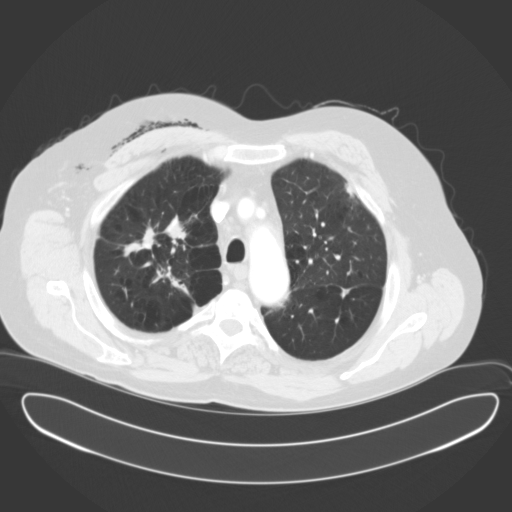
Axial chest CT slice 127 of 153 (counted from the lowest slice); 3.00 mm thick, image width 428 mm. Two pulmonary nodules are outlined on this slice; from the image's left to its right: (1) Pulmonary nodule outlined by two of the four readers; box left=341, top=288, right=350, bottom=298 (the union of the readers' outlines on this slice); longest diameter on this slice 9.0–9.5 mm across the two outlines. Ratings across the readers, for the whole nodule: texture 5/5 (solid), both readers agreeing; margin from 3/5 to 4/5 across the two readers; sphericity from 2/5 to 3/5 (ovoid) across the two readers; calcification absent from both readers; internal structure soft tissue from both readers; subtlety 4/5 from both readers; malignancy likelihood 1–3/5 (the readers disagree). (2) Pulmonary nodule, outlined by three of the four readers. Box on this slice left=344, top=183, right=354, bottom=198, the union of the readers' outlines on this slice; longest diameter on this slice 12.3–14.6 mm across the three outlines. The readers' ratings, as ranges where they differ, for the whole nodule: texture from 4/5 to 5/5 (solid) across the three readers; margin from 2/5 to 4/5 across the three readers; sphericity from 2/5 to 3/5 (ovoid) across the three readers; calcification absent from all three readers; internal structure soft tissue, all three readers agreeing; subtlety 4–5/5 (the readers disagree); malignancy likelihood rated between 2 and 3 out of 5 by the three readers. Scale key (1–5): texture non-solid→solid, margin indistinct→circumscribed, sphericity linear→round, subtlety extremely subtle→obvious, malignancy likelihood highly unlikely→highly suspicious of cancer. Box edges are in pixels from the top-left corner of the image.
Tube voltage 120 kVp; convolution kernel B31f.